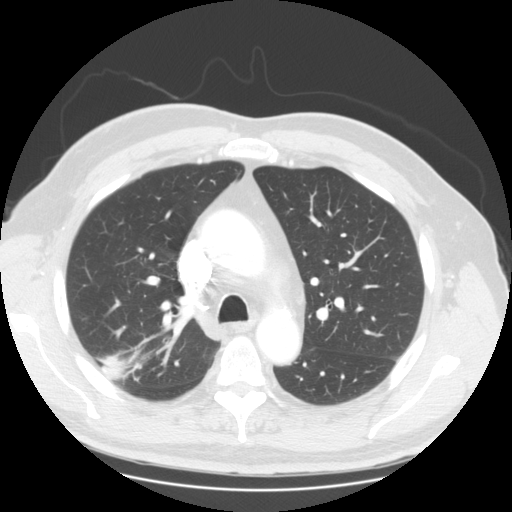
Axial chest CT slice 104 of 145 (counted from the lowest slice); tube voltage 120 kVp, convolution kernel STANDARD; slices 2.50 mm thick, image width 400 mm.
Pulmonary nodule at left=102, top=355, right=132, bottom=381 (box = the union of the readers' outlines on this slice), outlined by three of the four readers; median longest diameter on this slice 20.0 mm (readers' outlines 19.1–23.6 mm). Ratings, median across the readers with their spread, for the whole nodule: texture 5/5 (solid) at the median of three readers, spread 4/5 to 5/5 (solid); margin 4/5 at the median of three readers, spread 2/5 to 4/5; sphericity 3/5 (ovoid) at the median of three readers, spread 2/5 to 5/5 (round); calcification absent from all three readers; internal structure soft tissue from all three readers; subtlety 5/5 from all three readers; malignancy likelihood 4/5 at the median of three readers, spread 3–5. Scale key (1–5): texture non-solid→solid, margin indistinct→circumscribed, sphericity linear→round, subtlety extremely subtle→obvious, malignancy likelihood highly unlikely→highly suspicious of cancer. Box edges are in pixels from the top-left corner of the image.